Axial chest CT slice 163 of 251 (counted from the lowest slice); tube voltage 120 kVp, convolution kernel STANDARD; slices 1.25 mm thick, image width 414 mm.
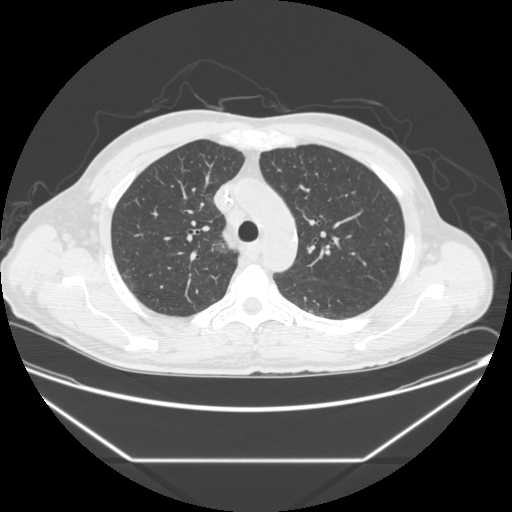
The readers outlined no nodule of 3 mm or more on this slice.